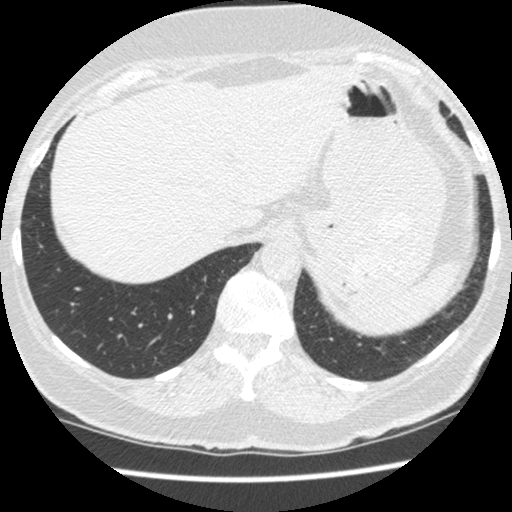
One axial slice (89 of 481, counting up from the lowest) of a chest CT acquired at 120 kVp with the STANDARD kernel; the image is 310 mm wide and the slice is 1.25 mm thick.
Pulmonary nodule at left=440, top=311, right=453, bottom=317 (box = the one reader's outline on this slice), outlined by all four readers, one of them on this slice; longest diameter on this slice 8.2 mm. The readers' prevailing ratings and who disagreed, for the whole nodule: texture 5/5 (solid), all four readers agreeing; margin split among the readers: 4/5 (two), 5/5 (circumscribed) (two); sphericity 4/5 by three of four readers; the rest gave 5/5 (round) (one); calcification absent, all four readers agreeing; internal structure soft tissue, all four readers agreeing; subtlety 5/5 by three of four readers; the rest gave 4/5 (one); malignancy likelihood split among the readers: 2/5 (one), 3/5 (one), 4/5 (one), 5/5 (one). Scale key (1–5): texture non-solid→solid, margin indistinct→circumscribed, sphericity linear→round, subtlety extremely subtle→obvious, malignancy likelihood highly unlikely→highly suspicious of cancer. Box edges are in pixels from the top-left corner of the image.